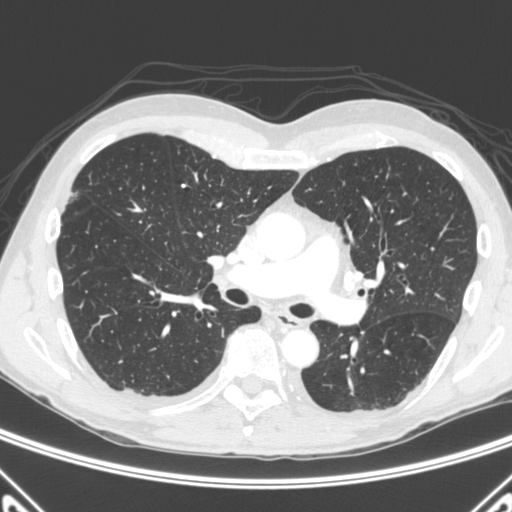
Axial chest CT slice 248 of 445 (counted from the lowest slice); tube voltage 120 kVp, convolution kernel C; slices 1.50 mm thick, image width 346 mm.
Pulmonary nodule, outlined by all four readers. Box on this slice left=181, top=184, right=186, bottom=188, the union of the readers' outlines on this slice; median longest diameter on this slice 3.4 mm (readers' outlines 3.4–3.6 mm). Median ratings and the readers' spread, for the whole nodule: texture 5/5 (solid) from all four readers; margin 5/5 (circumscribed) from all four readers; median sphericity 5/5 (round) (readers ranged 4/5 to 5/5 (round)); calcification: solid calcification (three), central calcification (one); internal structure soft tissue, all four readers agreeing; median subtlety 5/5 (readers ranged 4–5); malignancy likelihood 1/5 from all four readers. Scale key (1–5): texture non-solid→solid, margin indistinct→circumscribed, sphericity linear→round, subtlety extremely subtle→obvious, malignancy likelihood highly unlikely→highly suspicious of cancer. Box edges are in pixels from the top-left corner of the image.